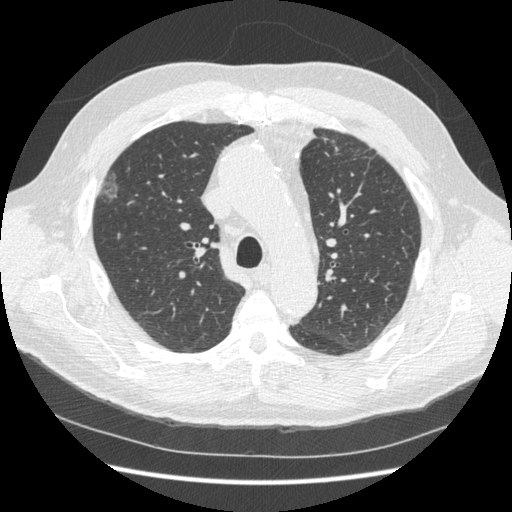
Axial chest CT slice 244 of 369 (counted from the lowest slice); tube voltage 120 kVp, convolution kernel STANDARD; slices 1.25 mm thick, image width 360 mm.
Pulmonary nodule at left=100, top=171, right=119, bottom=204 (box = that reader's outline on this slice), outlined by one of the four readers; longest diameter on this slice 23.5 mm. That reader's ratings, for the whole nodule: texture 1/5 (non-solid); margin 1/5 (indistinct); sphericity 3/5 (ovoid); calcification absent; internal structure soft tissue; subtlety 3/5; malignancy likelihood 3/5. Scale key (1–5): texture non-solid→solid, margin indistinct→circumscribed, sphericity linear→round, subtlety extremely subtle→obvious, malignancy likelihood highly unlikely→highly suspicious of cancer. Box edges are in pixels from the top-left corner of the image.